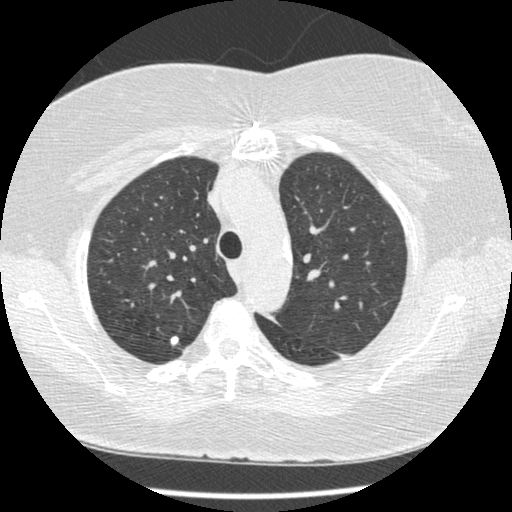
One axial slice (272 of 375, counting up from the lowest) of a chest CT acquired at 120 kVp with the STANDARD kernel; the image is 320 mm wide and the slice is 1.25 mm thick.
Pulmonary nodule at left=170, top=335, right=178, bottom=346 (box = the union of the readers' outlines on this slice), outlined by two of the four readers; median longest diameter on this slice 6.8 mm (readers' outlines 5.4–8.1 mm). Ratings, median across the readers with their spread, for the whole nodule: texture 5/5 (solid), both readers agreeing; margin 5/5 (circumscribed) from both readers; median sphericity 3.5/5 (readers ranged 3/5 (ovoid) to 4/5); calcification split among the readers: solid calcification (one), absent (one); internal structure soft tissue, both readers agreeing; median subtlety 4.5/5 (readers ranged 4–5); median malignancy likelihood 2/5 (readers ranged 1–3). Scale key (1–5): texture non-solid→solid, margin indistinct→circumscribed, sphericity linear→round, subtlety extremely subtle→obvious, malignancy likelihood highly unlikely→highly suspicious of cancer. Box edges are in pixels from the top-left corner of the image.